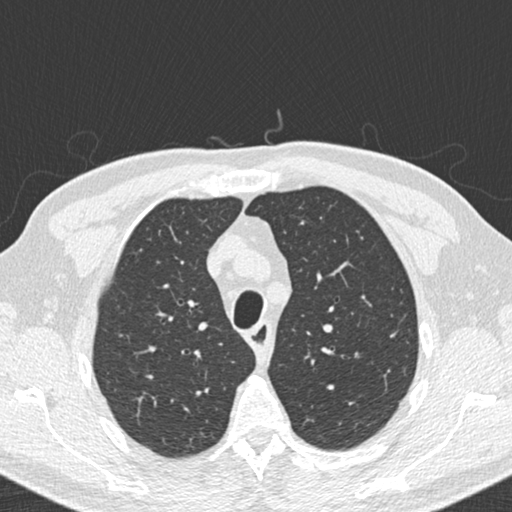
One axial slice (155 of 197, counting up from the lowest) of a chest CT acquired at 120 kVp with the B30f kernel; the image is 320 mm wide and the slice is 2.00 mm thick.
Pulmonary nodule outlined by all four readers, two of them on this slice; box left=353, top=352, right=359, bottom=358 (the union of the readers' outlines on this slice); median longest diameter on this slice 4.3 mm (readers' outlines 4.2–4.4 mm). Median ratings and the readers' spread, for the whole nodule: texture 5/5 (solid) from all four readers; margin 5/5 (circumscribed), all four readers agreeing; median sphericity 4.5/5 (readers ranged 4/5 to 5/5 (round)); calcification solid calcification, all four readers agreeing; internal structure soft tissue from all four readers; subtlety 5/5 at the median of four readers, spread 4–5; malignancy likelihood 1/5 from all four readers. Scale key (1–5): texture non-solid→solid, margin indistinct→circumscribed, sphericity linear→round, subtlety extremely subtle→obvious, malignancy likelihood highly unlikely→highly suspicious of cancer. Box edges are in pixels from the top-left corner of the image.